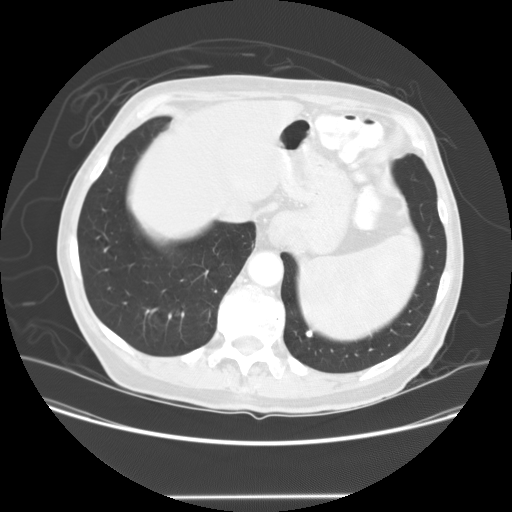
Axial slice 41 of 147 of a chest CT (slice 1 is the lowest), reconstructed with the STANDARD kernel at 120 kVp; 2.50 mm slice thickness and 400 mm image width.
Pulmonary nodule outlined by all four readers; box left=305, top=329, right=313, bottom=338 (the union of the readers' outlines on this slice); median longest diameter on this slice 6.7 mm (readers' outlines 5.6–7.0 mm). Median ratings and the readers' spread, for the whole nodule: texture 5/5 (solid) from all four readers; margin 5/5 (circumscribed), all four readers agreeing; sphericity 4/5 at the median of four readers, spread 3/5 (ovoid) to 5/5 (round); calcification solid calcification from all four readers; internal structure soft tissue from all four readers; subtlety 5/5 from all four readers; malignancy likelihood 1/5, all four readers agreeing. Scale key (1–5): texture non-solid→solid, margin indistinct→circumscribed, sphericity linear→round, subtlety extremely subtle→obvious, malignancy likelihood highly unlikely→highly suspicious of cancer. Box edges are in pixels from the top-left corner of the image.